One axial slice (95 of 113, counting up from the lowest) of a chest CT acquired at 120 kVp with the STANDARD kernel; the image is 380 mm wide and the slice is 2.50 mm thick.
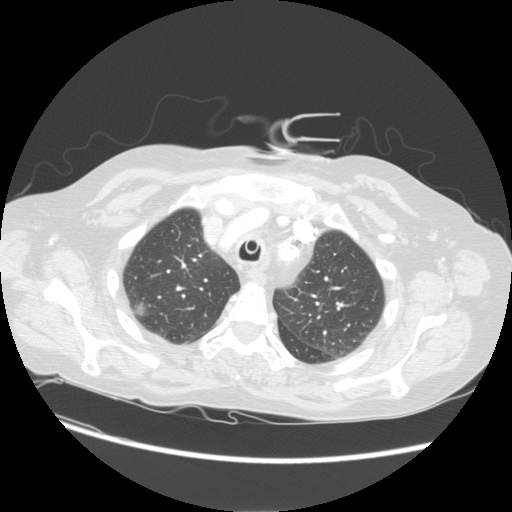
Pulmonary nodule at left=132, top=297, right=149, bottom=317 (box = the union of the readers' outlines on this slice), outlined by all four readers; longest diameter on this slice 8.3–15.3 mm across the four outlines. Ratings across the readers, for the whole nodule: texture 5/5 (solid) from all four readers; margin from 2/5 to 5/5 (circumscribed) across the four readers; sphericity from 3/5 (ovoid) to 5/5 (round) across the four readers; calcification absent, all four readers agreeing; internal structure soft tissue, all four readers agreeing; subtlety 5/5, all four readers agreeing; malignancy likelihood rated between 3 and 5 out of 5 by the four readers. Scale key (1–5): texture non-solid→solid, margin indistinct→circumscribed, sphericity linear→round, subtlety extremely subtle→obvious, malignancy likelihood highly unlikely→highly suspicious of cancer. Box edges are in pixels from the top-left corner of the image.